Axial chest CT slice 171 of 235 (counted from the lowest slice); tube voltage 120 kVp, convolution kernel BONE; slices 1.25 mm thick, image width 275 mm.
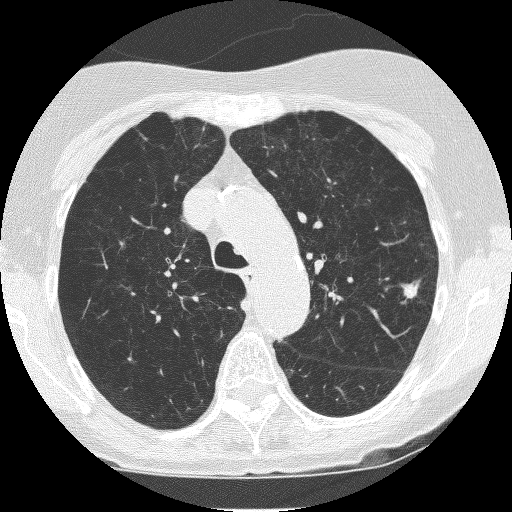
Pulmonary nodule at left=400, top=278, right=421, bottom=300 (box = the union of the readers' outlines on this slice), outlined by all four readers; median longest diameter on this slice 13.0 mm (readers' outlines 11.9–13.3 mm). Median ratings and the readers' spread, for the whole nodule: median texture 5/5 (solid) (readers ranged 4/5 to 5/5 (solid)); margin 4/5 at the median of four readers, spread 1/5 (indistinct) to 4/5; median sphericity 3.5/5 (readers ranged 2/5 to 4/5); calcification: absent (three), central calcification (one); internal structure soft tissue, all four readers agreeing; median subtlety 5/5 (readers ranged 4–5); malignancy likelihood 5/5 at the median of four readers, spread 3–5. Scale key (1–5): texture non-solid→solid, margin indistinct→circumscribed, sphericity linear→round, subtlety extremely subtle→obvious, malignancy likelihood highly unlikely→highly suspicious of cancer. Box edges are in pixels from the top-left corner of the image.